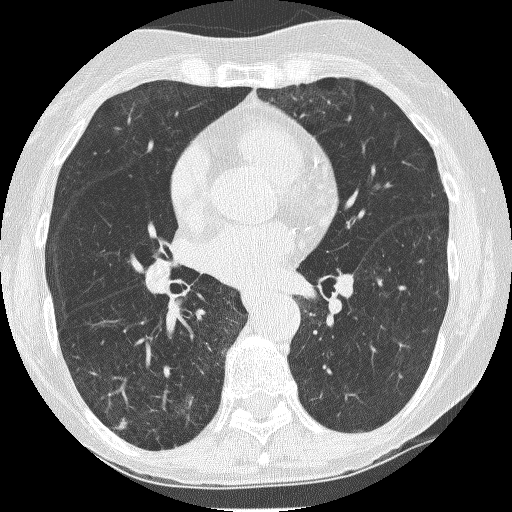
Chest CT, axial plane, 120 kVp, kernel BONE. Slice 115/235 from the bottom of the scan; thickness 1.25 mm; image width 275 mm.
Pulmonary nodule, outlined by two of the four readers. Box on this slice left=114, top=418, right=127, bottom=431, the union of the readers' outlines on this slice; median longest diameter on this slice 8.2 mm (readers' outlines 7.6–8.7 mm). Ratings, median across the readers with their spread, for the whole nodule: texture 5/5 (solid), both readers agreeing; median margin 3/5 (readers ranged 2/5 to 4/5); median sphericity 3.5/5 (readers ranged 3/5 (ovoid) to 4/5); calcification absent, both readers agreeing; internal structure soft tissue from both readers; subtlety 3/5 at the median of two readers, spread 2–4; median malignancy likelihood 3.5/5 (readers ranged 3–4). Scale key (1–5): texture non-solid→solid, margin indistinct→circumscribed, sphericity linear→round, subtlety extremely subtle→obvious, malignancy likelihood highly unlikely→highly suspicious of cancer. Box edges are in pixels from the top-left corner of the image.